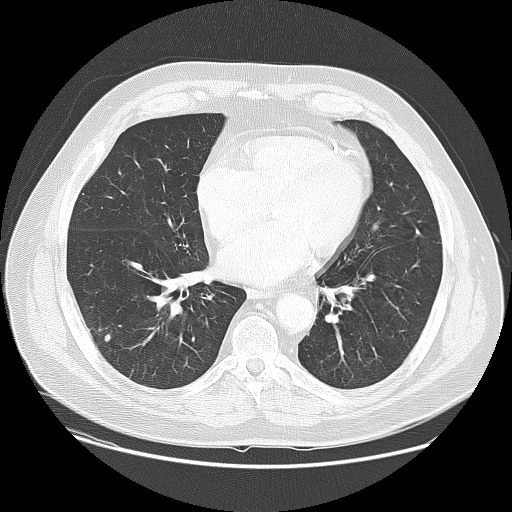
Chest CT, axial plane, 120 kVp, kernel LUNG. Slice 58/133 from the bottom of the scan; thickness 2.50 mm; image width 420 mm.
Pulmonary nodule at left=104, top=333, right=111, bottom=342 (box = the union of the readers' outlines on this slice), outlined by all four readers; longest diameter on this slice 7.4 mm on average over the four outlines (7.0–8.1 mm). Ratings, by the readers' most common answer with dissent counted, for the whole nodule: texture 5/5 (solid), all four readers agreeing; margin 5/5 (circumscribed) by three of four readers; the rest gave 4/5 (one); sphericity split among the readers: 3/5 (ovoid) (two), 4/5 (two); calcification absent from all four readers; internal structure soft tissue, all four readers agreeing; subtlety 5/5 by two of four readers; the rest gave 2/5 (one), 4/5 (one); malignancy likelihood 3/5 by three of four readers; the rest gave 2/5 (one). Scale key (1–5): texture non-solid→solid, margin indistinct→circumscribed, sphericity linear→round, subtlety extremely subtle→obvious, malignancy likelihood highly unlikely→highly suspicious of cancer. Box edges are in pixels from the top-left corner of the image.